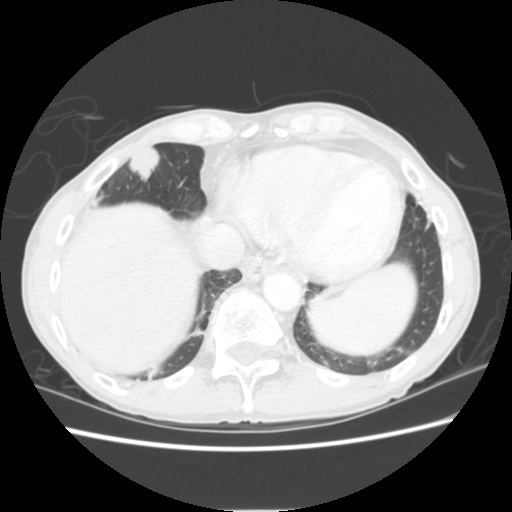
Axial slice 51 of 255 of a chest CT (slice 1 is the lowest), reconstructed with the STANDARD kernel at 120 kVp; 2.50 mm slice thickness and 340 mm image width.
Pulmonary nodule at left=128, top=146, right=161, bottom=183 (box = the union of the readers' outlines on this slice), outlined by all four readers; longest diameter on this slice 23.2 mm on average over the four outlines (21.4–26.0 mm). The readers' prevailing ratings and who disagreed, for the whole nodule: texture 5/5 (solid) from all four readers; margin split among the readers: 4/5 (two), 5/5 (circumscribed) (two); sphericity 4/5 by two of four readers; the rest gave 3/5 (ovoid) (one), 5/5 (round) (one); calcification absent, all four readers agreeing; internal structure soft tissue from all four readers; subtlety 5/5 from all four readers; most readers (three of four) put malignancy likelihood at 5/5, others 3/5 (one). Scale key (1–5): texture non-solid→solid, margin indistinct→circumscribed, sphericity linear→round, subtlety extremely subtle→obvious, malignancy likelihood highly unlikely→highly suspicious of cancer. Box edges are in pixels from the top-left corner of the image.